Chest CT, axial plane, 120 kVp, kernel STANDARD. Slice 100/238 from the bottom of the scan; thickness 1.25 mm; image width 373 mm.
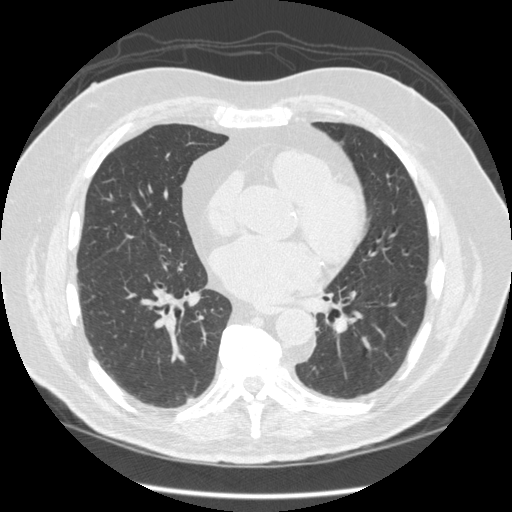
This slice carries no reader outline of a nodule 3 mm or larger.